One axial slice (261 of 301, counting up from the lowest) of a chest CT acquired at 120 kVp with the STANDARD kernel; the image is 385 mm wide and the slice is 1.25 mm thick.
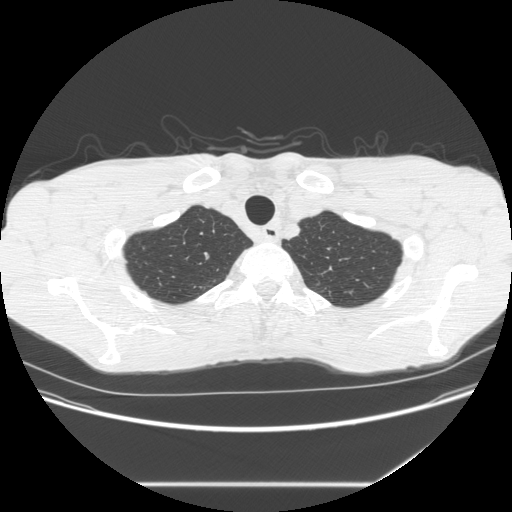
Pulmonary nodule outlined by one of the four readers; box left=205, top=254, right=209, bottom=258 (that reader's outline on this slice); longest diameter on this slice 3.8 mm. Ratings by that reader, for the whole nodule: texture 4/5; margin 2/5; sphericity 4/5; calcification absent; internal structure soft tissue; subtlety 2/5; malignancy likelihood 2/5. Scale key (1–5): texture non-solid→solid, margin indistinct→circumscribed, sphericity linear→round, subtlety extremely subtle→obvious, malignancy likelihood highly unlikely→highly suspicious of cancer. Box edges are in pixels from the top-left corner of the image.